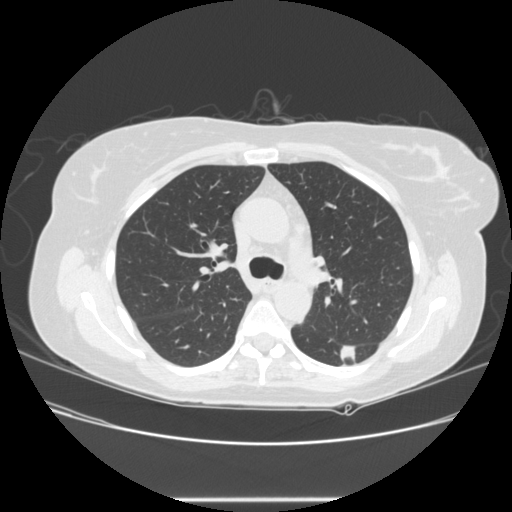
Axial chest CT slice 167 of 245 (counted from the lowest slice); tube voltage 120 kVp, convolution kernel STANDARD; slices 1.25 mm thick, image width 374 mm.
Pulmonary nodule outlined by all four readers; box left=340, top=345, right=357, bottom=363 (the union of the readers' outlines on this slice); longest diameter on this slice 14.5 mm on average over the four outlines (13.5–16.7 mm). Ratings, by the readers' most common answer with dissent counted, for the whole nodule: texture 5/5 (solid) from all four readers; margin 4/5 by two of four readers; the rest gave 1/5 (indistinct) (one), 3/5 (one); sphericity 2/5 by two of four readers; the rest gave 3/5 (ovoid) (one), 4/5 (one); calcification absent from all four readers; internal structure soft tissue, all four readers agreeing; subtlety 5/5 from all four readers; malignancy likelihood 5/5 by three of four readers; the rest gave 4/5 (one). Scale key (1–5): texture non-solid→solid, margin indistinct→circumscribed, sphericity linear→round, subtlety extremely subtle→obvious, malignancy likelihood highly unlikely→highly suspicious of cancer. Box edges are in pixels from the top-left corner of the image.